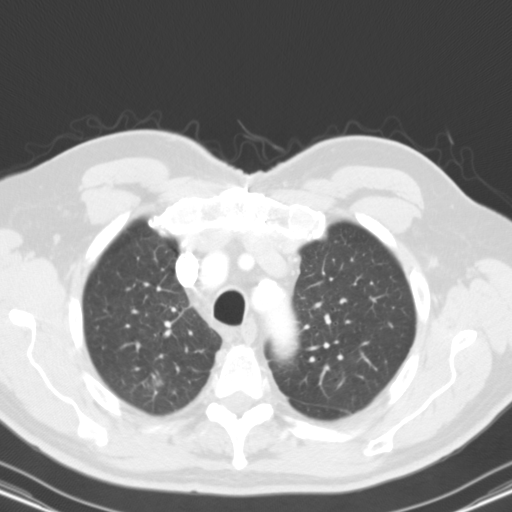
Slice 92/116 of a chest CT, counting up from the lowest; image width 342 mm, slice thickness 3.00 mm. Pulmonary nodule at left=155, top=379, right=163, bottom=387 (box = the one reader's outline on this slice), outlined by three of the four readers, one of them on this slice; longest diameter on this slice 6.7 mm. The readers' prevailing ratings and who disagreed, for the whole nodule: texture 5/5 (solid) from all three readers; margin 4/5, all three readers agreeing; sphericity split among the readers: 2/5 (one), 3/5 (ovoid) (one), 4/5 (one); calcification absent, all three readers agreeing; internal structure soft tissue from all three readers; subtlety 5/5 from all three readers; malignancy likelihood 5/5 from all three readers. Scale key (1–5): texture non-solid→solid, margin indistinct→circumscribed, sphericity linear→round, subtlety extremely subtle→obvious, malignancy likelihood highly unlikely→highly suspicious of cancer. Box edges are in pixels from the top-left corner of the image.
Acquired at 130 kVp and reconstructed with the B31s kernel.